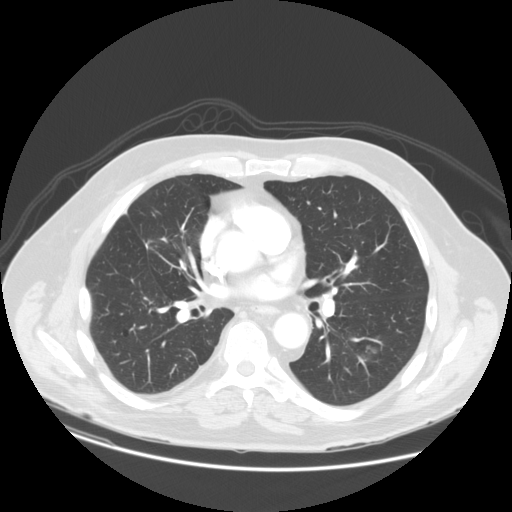
Chest CT, axial plane, 120 kVp, kernel STANDARD. Slice 65/140 from the bottom of the scan; thickness 2.50 mm; image width 420 mm.
Pulmonary nodule, outlined by one of the four readers. Box on this slice left=364, top=343, right=379, bottom=356, that reader's outline on this slice; longest diameter on this slice 13.4 mm. Ratings by that reader, for the whole nodule: texture 1/5 (non-solid); margin 2/5; sphericity 5/5 (round); calcification absent; internal structure soft tissue; subtlety 1/5; malignancy likelihood 2/5. Scale key (1–5): texture non-solid→solid, margin indistinct→circumscribed, sphericity linear→round, subtlety extremely subtle→obvious, malignancy likelihood highly unlikely→highly suspicious of cancer. Box edges are in pixels from the top-left corner of the image.